One axial slice (249 of 477, counting up from the lowest) of a chest CT acquired at 120 kVp with the STANDARD kernel; the image is 340 mm wide and the slice is 1.25 mm thick.
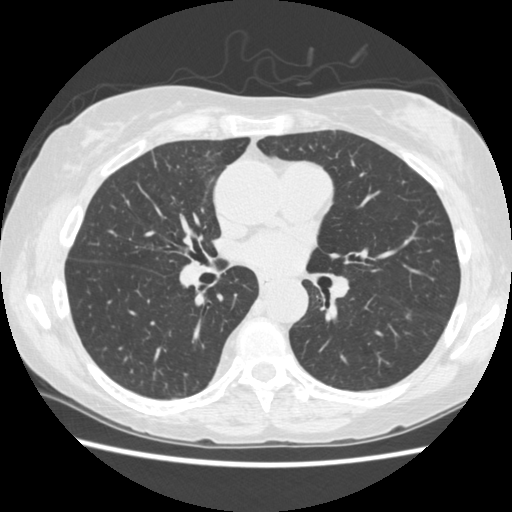
Pulmonary nodule at left=406, top=313, right=411, bottom=320 (box = the union of the readers' outlines on this slice), outlined by two of the four readers; longest diameter on this slice 4.8–5.1 mm across the two outlines. Ratings across the readers, for the whole nodule: texture 5/5 (solid), both readers agreeing; margin from 3/5 to 5/5 (circumscribed) across the two readers; sphericity from 2/5 to 3/5 (ovoid) across the two readers; calcification absent, both readers agreeing; internal structure soft tissue, both readers agreeing; subtlety 1–3/5 (the readers disagree); malignancy likelihood 2/5 from both readers. Scale key (1–5): texture non-solid→solid, margin indistinct→circumscribed, sphericity linear→round, subtlety extremely subtle→obvious, malignancy likelihood highly unlikely→highly suspicious of cancer. Box edges are in pixels from the top-left corner of the image.